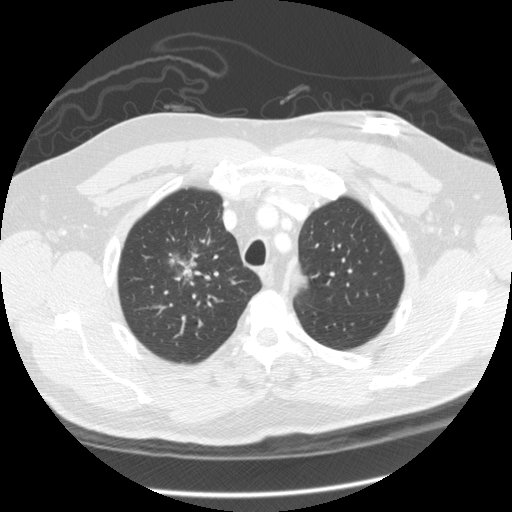
Chest CT, axial plane, 120 kVp, kernel STANDARD. Slice 249/305 from the bottom of the scan; thickness 1.25 mm; image width 375 mm.
Pulmonary nodule at left=168, top=250, right=199, bottom=284 (box = the union of the readers' outlines on this slice), outlined by three of the four readers; longest diameter on this slice 24.0 mm on average over the three outlines (22.9–25.2 mm). The readers' prevailing ratings and who disagreed, for the whole nodule: texture split among the readers: 3/5 (part-solid) (one), 4/5 (one), 5/5 (solid) (one); margin split among the readers: 1/5 (indistinct) (one), 3/5 (one), 4/5 (one); sphericity 3/5 (ovoid) by two of three readers; the rest gave 2/5 (one); calcification absent, all three readers agreeing; internal structure soft tissue, all three readers agreeing; subtlety 5/5 from all three readers; malignancy likelihood 5/5, all three readers agreeing. Scale key (1–5): texture non-solid→solid, margin indistinct→circumscribed, sphericity linear→round, subtlety extremely subtle→obvious, malignancy likelihood highly unlikely→highly suspicious of cancer. Box edges are in pixels from the top-left corner of the image.